Chest CT, axial plane, 120 kVp, kernel B31f. Slice 91/131 from the bottom of the scan; thickness 3.00 mm; image width 369 mm.
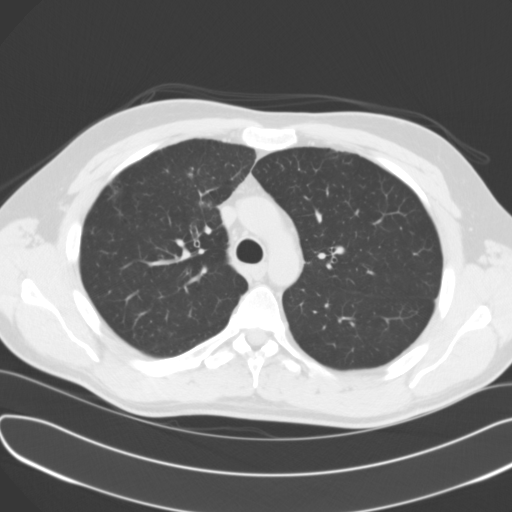
Pulmonary nodule, outlined by all four readers, one of them on this slice. Box on this slice left=198, top=201, right=213, bottom=210, the one reader's outline on this slice; longest diameter on this slice 11.6 mm. The readers' ratings, as ranges where they differ, for the whole nodule: texture from 4/5 to 5/5 (solid) across the four readers; margin from 1/5 (indistinct) to 4/5 across the four readers; sphericity from 2/5 to 5/5 (round) across the four readers; calcification absent, all four readers agreeing; internal structure soft tissue from all four readers; subtlety rated between 2 and 5 out of 5 by the four readers; malignancy likelihood from 1/5 to 5/5 across the four readers. Scale key (1–5): texture non-solid→solid, margin indistinct→circumscribed, sphericity linear→round, subtlety extremely subtle→obvious, malignancy likelihood highly unlikely→highly suspicious of cancer. Box edges are in pixels from the top-left corner of the image.